Chest CT, axial plane, 140 kVp, kernel B. Slice 187/305 from the bottom of the scan; thickness 2.00 mm; image width 427 mm.
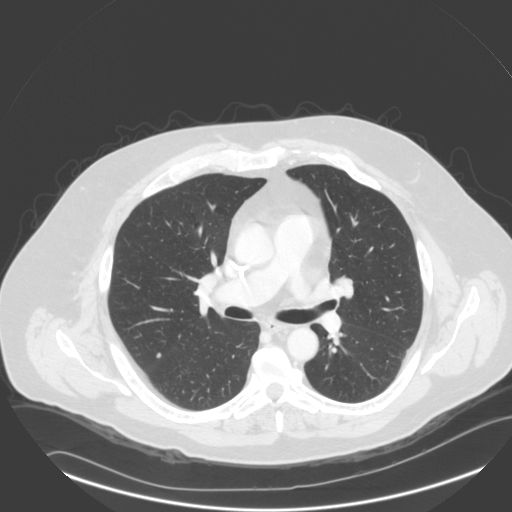
Pulmonary nodule outlined by all four readers; box left=156, top=352, right=162, bottom=359 (the union of the readers' outlines on this slice); median longest diameter on this slice 4.5 mm (readers' outlines 3.5–6.4 mm). Ratings, median across the readers with their spread, for the whole nodule: texture 5/5 (solid) from all four readers; margin 5/5 (circumscribed) from all four readers; median sphericity 4/5 (readers ranged 4/5 to 5/5 (round)); calcification absent from all four readers; internal structure soft tissue, all four readers agreeing; median subtlety 5/5 (readers ranged 4–5); median malignancy likelihood 3/5 (readers ranged 2–3). Scale key (1–5): texture non-solid→solid, margin indistinct→circumscribed, sphericity linear→round, subtlety extremely subtle→obvious, malignancy likelihood highly unlikely→highly suspicious of cancer. Box edges are in pixels from the top-left corner of the image.